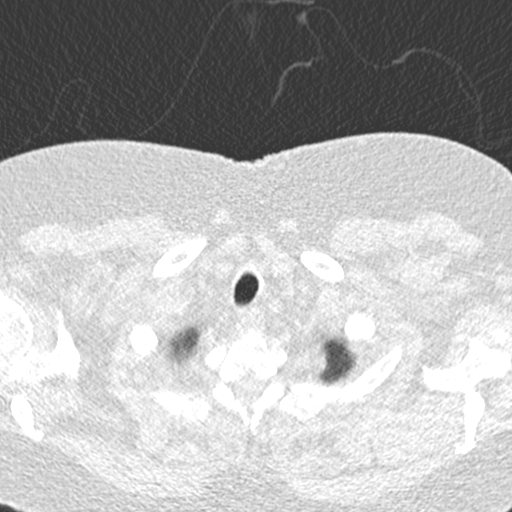
One axial slice (403 of 423, counting up from the lowest) of a chest CT acquired at 120 kVp with the B30f kernel; the image is 266 mm wide and the slice is 0.75 mm thick.
Pulmonary nodule, outlined by one of the four readers. Box on this slice left=318, top=357, right=327, bottom=375, that reader's outline on this slice; longest diameter on this slice 9.4 mm. Ratings by that reader, for the whole nodule: texture 5/5 (solid); margin 4/5; sphericity 4/5; calcification absent; internal structure soft tissue; subtlety 5/5; malignancy likelihood 3/5. Scale key (1–5): texture non-solid→solid, margin indistinct→circumscribed, sphericity linear→round, subtlety extremely subtle→obvious, malignancy likelihood highly unlikely→highly suspicious of cancer. Box edges are in pixels from the top-left corner of the image.